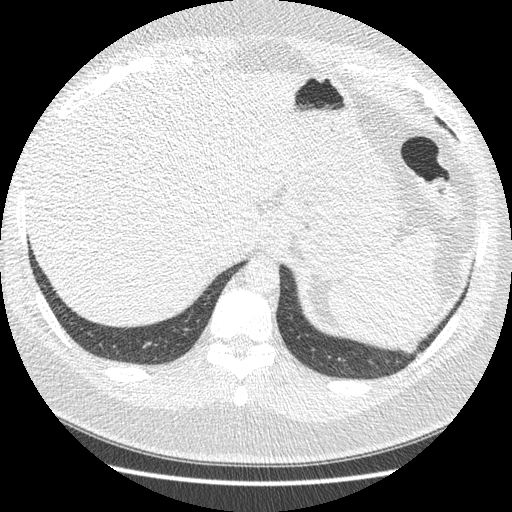
Axial slice 33 of 421 of a chest CT (slice 1 is the lowest), reconstructed with the STANDARD kernel at 120 kVp; 1.25 mm slice thickness and 360 mm image width.
Pulmonary nodule, outlined four times (the source holds four more outlines, not used), three of them on this slice. Box on this slice left=401, top=343, right=417, bottom=352, the union of the readers' outlines on this slice; median longest diameter on this slice 10.5 mm (readers' outlines 9.4–11.4 mm). Ratings, median across the readers with their spread, for the whole nodule: texture 5/5 (solid) at the median of four readers, spread 4/5 to 5/5 (solid); margin 4/5 at the median of four readers, spread 3/5 to 4/5; median sphericity 2.5/5 (readers ranged 2/5 to 4/5); calcification absent from all four readers; internal structure soft tissue from all four readers; subtlety 5/5 at the median of four readers, spread 4–5; malignancy likelihood 3.5/5 at the median of four readers, spread 2–5. Scale key (1–5): texture non-solid→solid, margin indistinct→circumscribed, sphericity linear→round, subtlety extremely subtle→obvious, malignancy likelihood highly unlikely→highly suspicious of cancer. Box edges are in pixels from the top-left corner of the image.